One axial slice (455 of 583, counting up from the lowest) of a chest CT acquired at 120 kVp with the STANDARD kernel; the image is 360 mm wide and the slice is 1.25 mm thick.
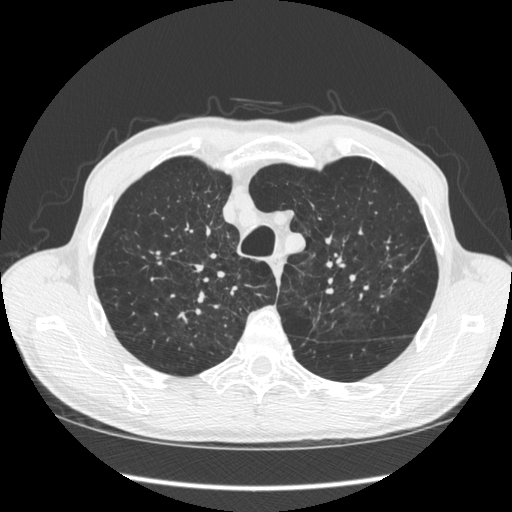
None of the four readers outlined a nodule of 3 mm or more on this slice.